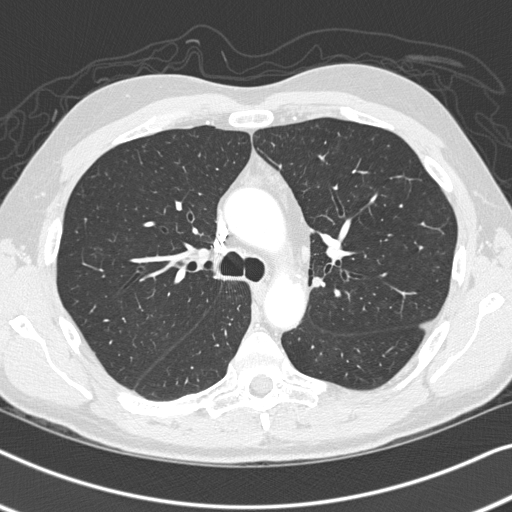
Chest CT, axial plane, 120 kVp, kernel B45f. Slice 221/326 from the bottom of the scan; thickness 1.00 mm; image width 330 mm.
Pulmonary nodule outlined by two of the four readers; box left=312, top=276, right=321, bottom=287 (the union of the readers' outlines on this slice); longest diameter on this slice 6.6–7.3 mm across the two outlines. Ratings across the readers, for the whole nodule: texture 5/5 (solid), both readers agreeing; margin 5/5 (circumscribed) from both readers; sphericity from 3/5 (ovoid) to 5/5 (round) across the two readers; calcification absent, both readers agreeing; internal structure soft tissue, both readers agreeing; subtlety rated between 3 and 4 out of 5 by the two readers; malignancy likelihood 2–3/5 (the readers disagree). Scale key (1–5): texture non-solid→solid, margin indistinct→circumscribed, sphericity linear→round, subtlety extremely subtle→obvious, malignancy likelihood highly unlikely→highly suspicious of cancer. Box edges are in pixels from the top-left corner of the image.